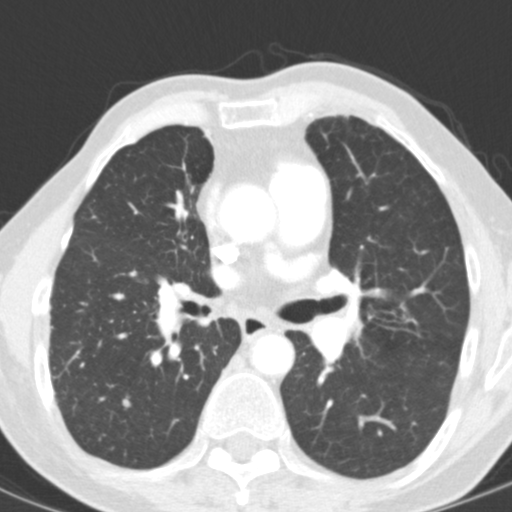
Chest CT, axial plane, 120 kVp, kernel B31f. Slice 75/127 from the bottom of the scan; thickness 3.00 mm; image width 275 mm.
Pulmonary nodule at left=122, top=397, right=131, bottom=408 (box = the union of the readers' outlines on this slice), outlined by three of the four readers; median longest diameter on this slice 5.5 mm (readers' outlines 5.1–6.3 mm). Ratings, median across the readers with their spread, for the whole nodule: texture 5/5 (solid) at the median of three readers, spread 4/5 to 5/5 (solid); margin 3/5 at the median of three readers, spread 3/5 to 5/5 (circumscribed); sphericity 4/5 from all three readers; calcification absent, all three readers agreeing; internal structure soft tissue, all three readers agreeing; subtlety 3/5 at the median of three readers, spread 2–4; median malignancy likelihood 3/5 (readers ranged 1–3). Scale key (1–5): texture non-solid→solid, margin indistinct→circumscribed, sphericity linear→round, subtlety extremely subtle→obvious, malignancy likelihood highly unlikely→highly suspicious of cancer. Box edges are in pixels from the top-left corner of the image.